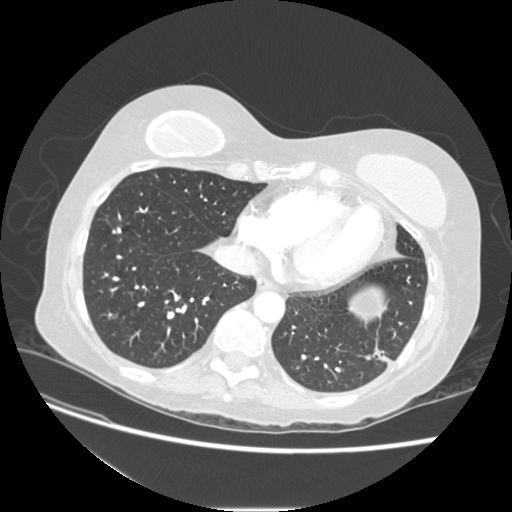
This is axial slice 69 of 232 (slice 1 is the lowest) of a chest CT; the image is 360 mm wide and the slice is 1.25 mm thick. Pulmonary nodule outlined by all four readers; box left=117, top=227, right=122, bottom=234 (the union of the readers' outlines on this slice); longest diameter on this slice 4.6 mm on average over the four outlines (3.8–5.4 mm). Ratings, by the readers' most common answer with dissent counted, for the whole nodule: texture 5/5 (solid), all four readers agreeing; margin 5/5 (circumscribed), all four readers agreeing; sphericity 3/5 (ovoid) by three of four readers; the rest gave 5/5 (round) (one); calcification solid calcification by three of four readers, absent (one); internal structure soft tissue, all four readers agreeing; subtlety 5/5 by two of four readers; the rest gave 3/5 (one), 4/5 (one); most readers (three of four) put malignancy likelihood at 1/5, others 2/5 (one). Scale key (1–5): texture non-solid→solid, margin indistinct→circumscribed, sphericity linear→round, subtlety extremely subtle→obvious, malignancy likelihood highly unlikely→highly suspicious of cancer. Box edges are in pixels from the top-left corner of the image.
Acquired at 120 kVp and reconstructed with the STANDARD kernel.